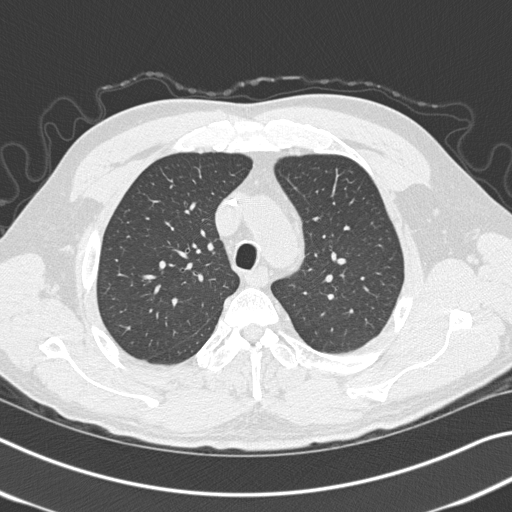
Axial chest CT slice 242 of 327 (counted from the lowest slice); 1.00 mm thick, image width 340 mm. No nodule of 3 mm or larger was outlined by any of the four readers on this slice.
Acquired at 120 kVp and reconstructed with the B45f kernel.